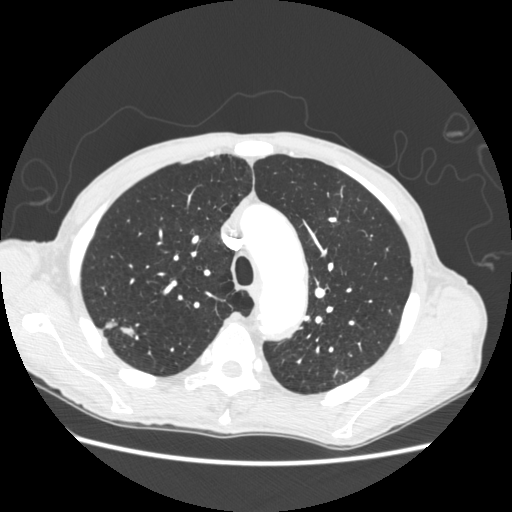
Slice 180/248 of a chest CT, counting up from the lowest; image width 360 mm, slice thickness 1.25 mm. Pulmonary nodule outlined by all four readers; box left=104, top=318, right=135, bottom=338 (the union of the readers' outlines on this slice); the four outlines give a longest diameter on this slice between 20.9 and 23.9 mm. Ratings across the readers, for the whole nodule: texture 5/5 (solid) from all four readers; margin from 2/5 to 5/5 (circumscribed) across the four readers; sphericity from 3/5 (ovoid) to 4/5 across the four readers; calcification absent from all four readers; internal structure soft tissue, all four readers agreeing; subtlety 5/5 from all four readers; malignancy likelihood rated between 3 and 5 out of 5 by the four readers. Scale key (1–5): texture non-solid→solid, margin indistinct→circumscribed, sphericity linear→round, subtlety extremely subtle→obvious, malignancy likelihood highly unlikely→highly suspicious of cancer. Box edges are in pixels from the top-left corner of the image.
Acquired at 120 kVp and reconstructed with the STANDARD kernel.